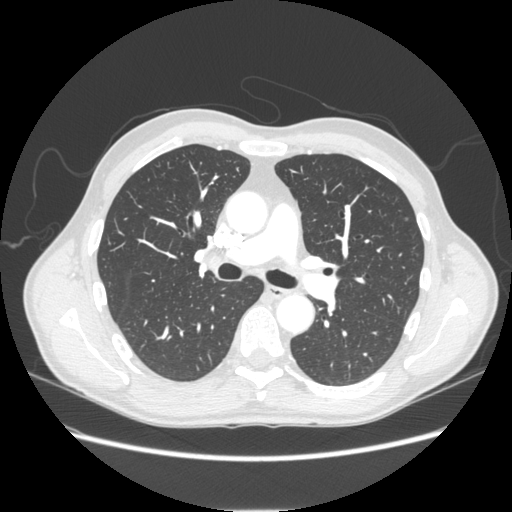
One axial slice (146 of 253, counting up from the lowest) of a chest CT acquired at 120 kVp with the STANDARD kernel; the image is 380 mm wide and the slice is 1.25 mm thick.
Pulmonary nodule outlined by all four readers, three of them on this slice; box left=404, top=217, right=408, bottom=222 (the union of the readers' outlines on this slice); median longest diameter on this slice 3.1 mm (readers' outlines 2.7–4.0 mm). Ratings, median across the readers with their spread, for the whole nodule: texture 5/5 (solid), all four readers agreeing; median margin 4.5/5 (readers ranged 4/5 to 5/5 (circumscribed)); sphericity 4.5/5 at the median of four readers, spread 2/5 to 5/5 (round); calcification absent, all four readers agreeing; internal structure soft tissue from all four readers; median subtlety 3/5 (readers ranged 2–3); median malignancy likelihood 2.5/5 (readers ranged 2–3). Scale key (1–5): texture non-solid→solid, margin indistinct→circumscribed, sphericity linear→round, subtlety extremely subtle→obvious, malignancy likelihood highly unlikely→highly suspicious of cancer. Box edges are in pixels from the top-left corner of the image.